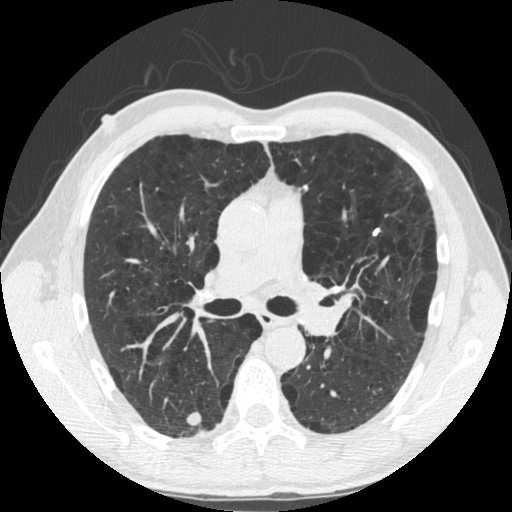
Chest CT, axial plane, 120 kVp, kernel STANDARD. Slice 316/535 from the bottom of the scan; thickness 1.25 mm; image width 340 mm.
Three pulmonary nodules on this slice, listed from the image's left to its right. (1) Pulmonary nodule at left=185, top=410, right=201, bottom=427 (box = the union of the readers' outlines on this slice), outlined by all four readers; longest diameter on this slice 10.7 mm on average over the four outlines (9.9–12.0 mm). Ratings, by the readers' most common answer with dissent counted, for the whole nodule: texture 5/5 (solid), all four readers agreeing; margin 5/5 (circumscribed), all four readers agreeing; sphericity 5/5 (round) by two of four readers; the rest gave 3/5 (ovoid) (one), 4/5 (one); calcification absent by three of four readers, laminated calcification (one); internal structure soft tissue from all four readers; subtlety 5/5, all four readers agreeing; malignancy likelihood 1/5 by two of four readers; the rest gave 4/5 (one), 5/5 (one). (2) Pulmonary nodule, outlined by two of the four readers. Box on this slice left=304, top=185, right=307, bottom=189, the union of the readers' outlines on this slice; the two outlines give a longest diameter on this slice between 1.9 and 3.0 mm. The readers' ratings, as ranges where they differ, for the whole nodule: texture 5/5 (solid), both readers agreeing; margin 5/5 (circumscribed) from both readers; sphericity from 4/5 to 5/5 (round) across the two readers; calcification solid calcification, both readers agreeing; internal structure soft tissue from both readers; subtlety 4/5 from both readers; malignancy likelihood 1/5, both readers agreeing. (3) Pulmonary nodule, outlined by all four readers. Box on this slice left=372, top=228, right=380, bottom=237, the union of the readers' outlines on this slice; median longest diameter on this slice 6.2 mm (readers' outlines 6.1–7.5 mm). Ratings, median across the readers with their spread, for the whole nodule: texture 5/5 (solid) from all four readers; margin 5/5 (circumscribed) from all four readers; sphericity 2.5/5 at the median of four readers, spread 2/5 to 3/5 (ovoid); calcification solid calcification, all four readers agreeing; internal structure soft tissue from all four readers; median subtlety 4.5/5 (readers ranged 4–5); malignancy likelihood 1/5 from all four readers. Scale key (1–5): texture non-solid→solid, margin indistinct→circumscribed, sphericity linear→round, subtlety extremely subtle→obvious, malignancy likelihood highly unlikely→highly suspicious of cancer. Box edges are in pixels from the top-left corner of the image.